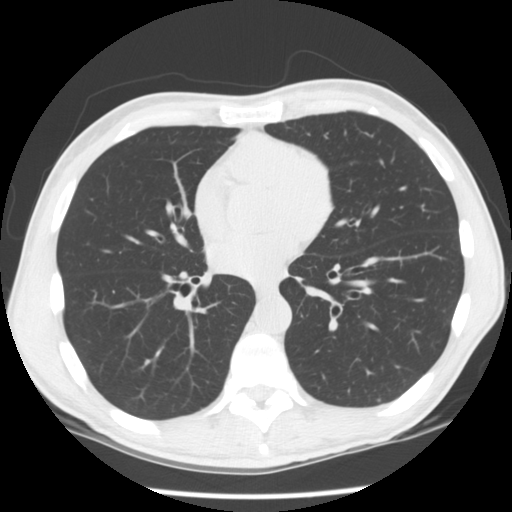
Axial chest CT slice 69 of 163 (counted from the lowest slice); tube voltage 120 kVp, convolution kernel STANDARD; slices 2.50 mm thick, image width 340 mm.
Pulmonary nodule at left=145, top=359, right=150, bottom=364 (box = that reader's outline on this slice), outlined by one of the four readers; longest diameter on this slice 4.3 mm. That reader's ratings, for the whole nodule: texture 5/5 (solid); margin 5/5 (circumscribed); sphericity 5/5 (round); calcification absent; internal structure soft tissue; subtlety 1/5; malignancy likelihood 3/5. Scale key (1–5): texture non-solid→solid, margin indistinct→circumscribed, sphericity linear→round, subtlety extremely subtle→obvious, malignancy likelihood highly unlikely→highly suspicious of cancer. Box edges are in pixels from the top-left corner of the image.